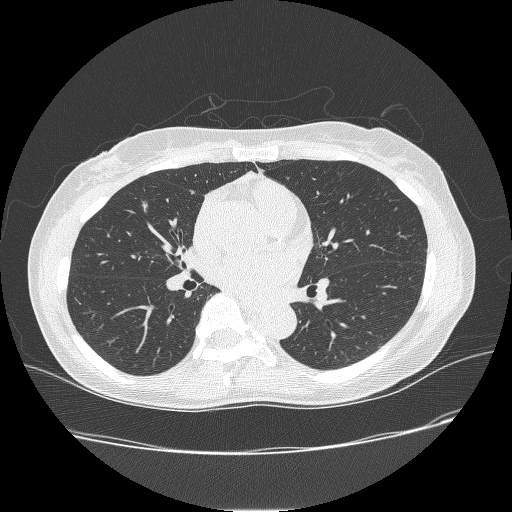
Axial slice 133 of 238 of a chest CT (slice 1 is the lowest), reconstructed with the BONE kernel at 120 kVp; 1.25 mm slice thickness and 360 mm image width.
Pulmonary nodule at left=140, top=199, right=150, bottom=214 (box = the union of the readers' outlines on this slice), outlined by all four readers; longest diameter on this slice 8.2–10.9 mm across the four outlines. The readers' ratings, as ranges where they differ, for the whole nodule: texture from 3/5 (part-solid) to 5/5 (solid) across the four readers; margin from 2/5 to 5/5 (circumscribed) across the four readers; sphericity from 2/5 to 4/5 across the four readers; calcification absent from all four readers; internal structure soft tissue, all four readers agreeing; subtlety from 2/5 to 5/5 across the four readers; malignancy likelihood 2–4/5 (the readers disagree). Scale key (1–5): texture non-solid→solid, margin indistinct→circumscribed, sphericity linear→round, subtlety extremely subtle→obvious, malignancy likelihood highly unlikely→highly suspicious of cancer. Box edges are in pixels from the top-left corner of the image.